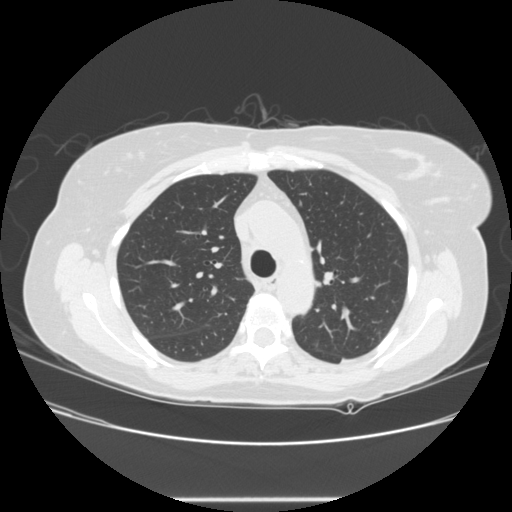
Chest CT, axial plane, 120 kVp, kernel STANDARD. Slice 176/245 from the bottom of the scan; thickness 1.25 mm; image width 374 mm.
Pulmonary nodule, outlined by all four readers, one of them on this slice. Box on this slice left=339, top=357, right=356, bottom=364, the one reader's outline on this slice; longest diameter on this slice 12.9 mm. Ratings, median across the readers with their spread, for the whole nodule: texture 5/5 (solid) from all four readers; median margin 3.5/5 (readers ranged 1/5 (indistinct) to 4/5); sphericity 2.5/5 at the median of four readers, spread 2/5 to 4/5; calcification absent, all four readers agreeing; internal structure soft tissue, all four readers agreeing; subtlety 5/5 from all four readers; malignancy likelihood 5/5 at the median of four readers, spread 4–5. Scale key (1–5): texture non-solid→solid, margin indistinct→circumscribed, sphericity linear→round, subtlety extremely subtle→obvious, malignancy likelihood highly unlikely→highly suspicious of cancer. Box edges are in pixels from the top-left corner of the image.